Axial chest CT slice 64 of 315 (counted from the lowest slice); tube voltage 120 kVp, convolution kernel B; slices 2.00 mm thick, image width 425 mm.
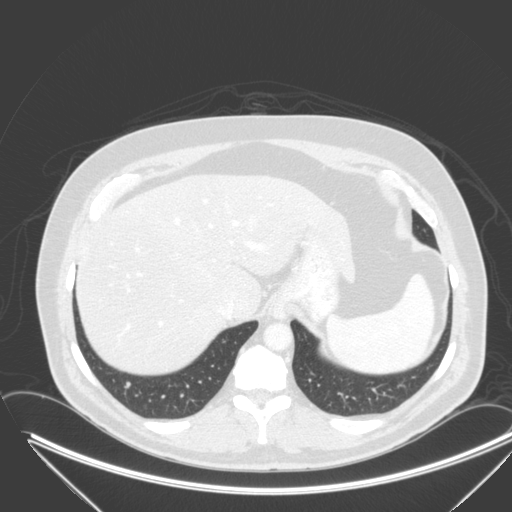
Pulmonary nodule at left=126, top=381, right=132, bottom=387 (box = the union of the readers' outlines on this slice), outlined by three of the four readers; longest diameter on this slice 4.5–6.0 mm across the three outlines. The readers' ratings, as ranges where they differ, for the whole nodule: texture 5/5 (solid) from all three readers; margin from 4/5 to 5/5 (circumscribed) across the three readers; sphericity from 3/5 (ovoid) to 5/5 (round) across the three readers; calcification absent from all three readers; internal structure soft tissue, all three readers agreeing; subtlety 3–5/5 (the readers disagree); malignancy likelihood from 2/5 to 3/5 across the three readers. Scale key (1–5): texture non-solid→solid, margin indistinct→circumscribed, sphericity linear→round, subtlety extremely subtle→obvious, malignancy likelihood highly unlikely→highly suspicious of cancer. Box edges are in pixels from the top-left corner of the image.